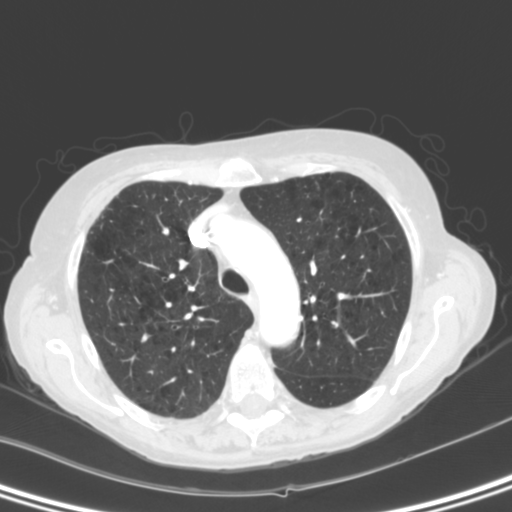
This is axial slice 214 of 290 (slice 1 is the lowest) of a chest CT; the image is 330 mm wide and the slice is 2.00 mm thick. Pulmonary nodule, outlined by one of the four readers. Box on this slice left=344, top=233, right=350, bottom=237, that reader's outline on this slice; longest diameter on this slice 4.1 mm. That reader's ratings, for the whole nodule: texture 1/5 (non-solid); margin 4/5; sphericity 4/5; calcification absent; internal structure soft tissue; subtlety 5/5; malignancy likelihood 3/5. Scale key (1–5): texture non-solid→solid, margin indistinct→circumscribed, sphericity linear→round, subtlety extremely subtle→obvious, malignancy likelihood highly unlikely→highly suspicious of cancer. Box edges are in pixels from the top-left corner of the image.
Tube voltage 120 kVp; convolution kernel B.